Axial slice 51 of 114 of a chest CT (slice 1 is the lowest), reconstructed with the STANDARD kernel at 120 kVp; 2.50 mm slice thickness and 360 mm image width.
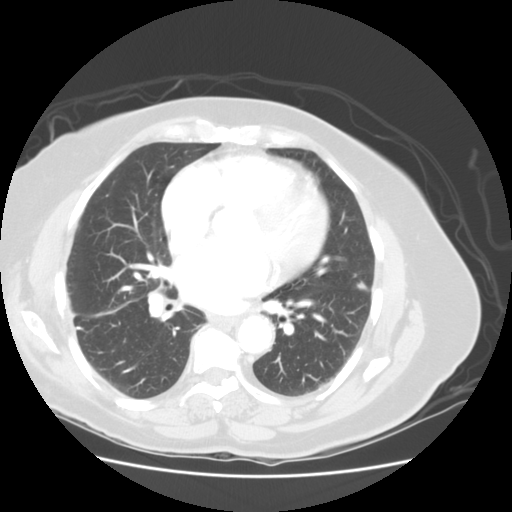
Pulmonary nodule at left=358, top=282, right=367, bottom=290 (box = that reader's outline on this slice), outlined by one of the four readers; longest diameter on this slice 7.6 mm. That reader's ratings, for the whole nodule: texture 5/5 (solid); margin 5/5 (circumscribed); sphericity 4/5; calcification absent; internal structure soft tissue; subtlety 2/5; malignancy likelihood 3/5. Scale key (1–5): texture non-solid→solid, margin indistinct→circumscribed, sphericity linear→round, subtlety extremely subtle→obvious, malignancy likelihood highly unlikely→highly suspicious of cancer. Box edges are in pixels from the top-left corner of the image.